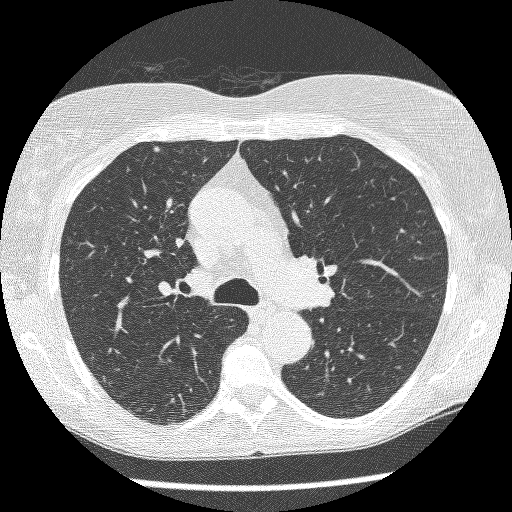
Chest CT, axial plane, 120 kVp, kernel BONE. Slice 150/230 from the bottom of the scan; thickness 1.25 mm; image width 310 mm.
Pulmonary nodule outlined by two of the four readers; box left=152, top=146, right=160, bottom=152 (the union of the readers' outlines on this slice); median longest diameter on this slice 4.2 mm (readers' outlines 3.0–5.4 mm). Median ratings and the readers' spread, for the whole nodule: median texture 4/5 (readers ranged 3/5 (part-solid) to 5/5 (solid)); median margin 3.5/5 (readers ranged 3/5 to 4/5); sphericity 3.5/5 at the median of two readers, spread 3/5 (ovoid) to 4/5; calcification absent from both readers; internal structure soft tissue from both readers; median subtlety 4.5/5 (readers ranged 4–5); malignancy likelihood 3.5/5 at the median of two readers, spread 3–4. Scale key (1–5): texture non-solid→solid, margin indistinct→circumscribed, sphericity linear→round, subtlety extremely subtle→obvious, malignancy likelihood highly unlikely→highly suspicious of cancer. Box edges are in pixels from the top-left corner of the image.